One axial slice (58 of 128, counting up from the lowest) of a chest CT acquired at 120 kVp with the STANDARD kernel; the image is 380 mm wide and the slice is 2.50 mm thick.
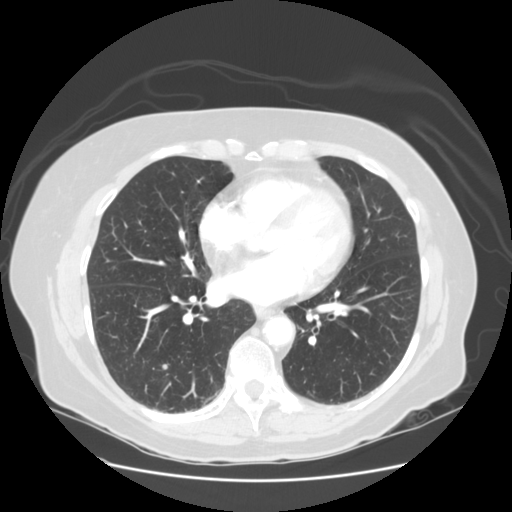
Pulmonary nodule outlined by three of the four readers; box left=162, top=364, right=169, bottom=370 (the union of the readers' outlines on this slice); the three outlines give a longest diameter on this slice between 4.8 and 6.0 mm. The readers' ratings, as ranges where they differ, for the whole nodule: texture from 4/5 to 5/5 (solid) across the three readers; margin from 3/5 to 5/5 (circumscribed) across the three readers; sphericity from 4/5 to 5/5 (round) across the three readers; calcification absent, all three readers agreeing; internal structure soft tissue from all three readers; subtlety from 3/5 to 4/5 across the three readers; malignancy likelihood 2–3/5 (the readers disagree). Scale key (1–5): texture non-solid→solid, margin indistinct→circumscribed, sphericity linear→round, subtlety extremely subtle→obvious, malignancy likelihood highly unlikely→highly suspicious of cancer. Box edges are in pixels from the top-left corner of the image.